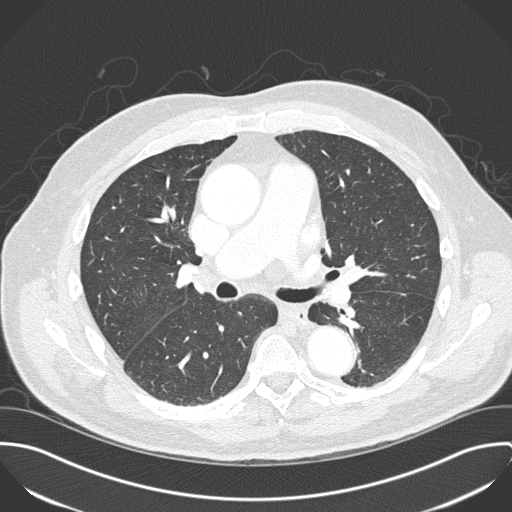
One axial slice (191 of 330, counting up from the lowest) of a chest CT acquired at 120 kVp with the B45f kernel; the image is 390 mm wide and the slice is 1.00 mm thick.
Pulmonary nodule, outlined by three of the four readers. Box on this slice left=400, top=293, right=407, bottom=296, the union of the readers' outlines on this slice; median longest diameter on this slice 4.4 mm (readers' outlines 4.1–4.6 mm). Ratings, median across the readers with their spread, for the whole nodule: texture 5/5 (solid) at the median of three readers, spread 4/5 to 5/5 (solid); margin 4/5 at the median of three readers, spread 2/5 to 5/5 (circumscribed); median sphericity 3/5 (ovoid) (readers ranged 2/5 to 4/5); calcification absent, all three readers agreeing; internal structure soft tissue, all three readers agreeing; median subtlety 3/5 (readers ranged 2–3); malignancy likelihood 2/5 at the median of three readers, spread 1–3. Scale key (1–5): texture non-solid→solid, margin indistinct→circumscribed, sphericity linear→round, subtlety extremely subtle→obvious, malignancy likelihood highly unlikely→highly suspicious of cancer. Box edges are in pixels from the top-left corner of the image.